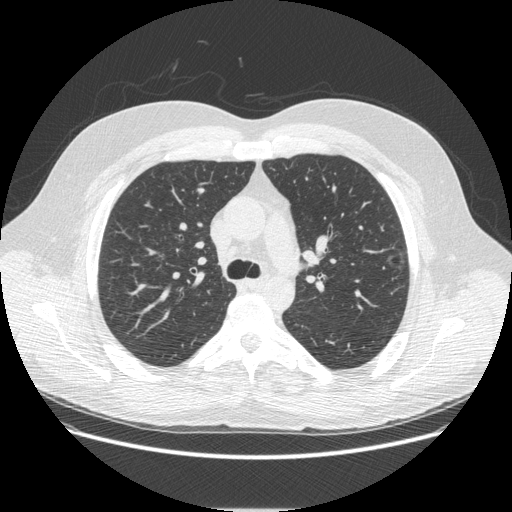
Axial chest CT slice 323 of 497 (counted from the lowest slice); tube voltage 120 kVp, convolution kernel STANDARD; slices 1.25 mm thick, image width 390 mm.
Pulmonary nodule, outlined by all four readers. Box on this slice left=386, top=250, right=408, bottom=270, the union of the readers' outlines on this slice; longest diameter on this slice 16.0 mm on average over the four outlines (15.2–17.4 mm). Ratings, by the readers' most common answer with dissent counted, for the whole nodule: texture 1/5 (non-solid) by three of four readers; the rest gave 3/5 (part-solid) (one); margin 3/5 by two of four readers; the rest gave 2/5 (one), 4/5 (one); sphericity 5/5 (round) by two of four readers; the rest gave 3/5 (ovoid) (one), 4/5 (one); calcification absent from all four readers; internal structure split among the readers: air (two), soft tissue (two); subtlety 4/5 by two of four readers; the rest gave 1/5 (one), 5/5 (one); malignancy likelihood split among the readers: 1/5 (one), 2/5 (one), 4/5 (one), 5/5 (one). Scale key (1–5): texture non-solid→solid, margin indistinct→circumscribed, sphericity linear→round, subtlety extremely subtle→obvious, malignancy likelihood highly unlikely→highly suspicious of cancer. Box edges are in pixels from the top-left corner of the image.